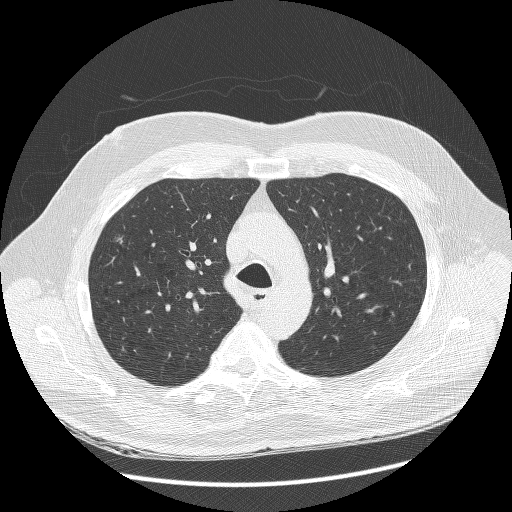
Axial slice 191 of 258 of a chest CT (slice 1 is the lowest), reconstructed with the BONE kernel at 120 kVp; 1.25 mm slice thickness and 392 mm image width.
Pulmonary nodule outlined by one of the four readers; box left=113, top=234, right=125, bottom=247 (that reader's outline on this slice); longest diameter on this slice 10.7 mm. That reader's ratings, for the whole nodule: texture 1/5 (non-solid); margin 1/5 (indistinct); sphericity 5/5 (round); calcification absent; internal structure soft tissue; subtlety 1/5; malignancy likelihood 3/5. Scale key (1–5): texture non-solid→solid, margin indistinct→circumscribed, sphericity linear→round, subtlety extremely subtle→obvious, malignancy likelihood highly unlikely→highly suspicious of cancer. Box edges are in pixels from the top-left corner of the image.